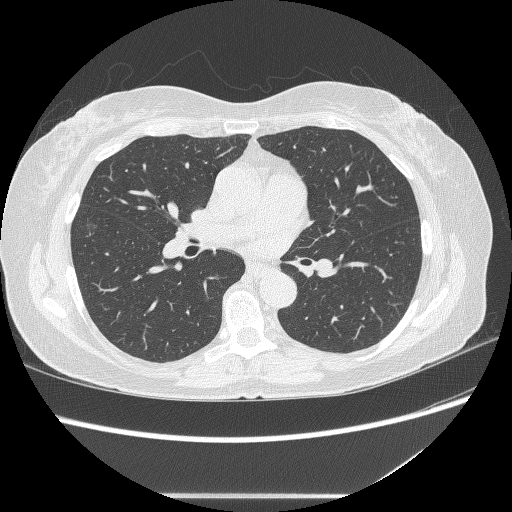
This is axial slice 139 of 236 (slice 1 is the lowest) of a chest CT; the image is 360 mm wide and the slice is 1.25 mm thick. Pulmonary nodule, outlined by all four readers, two of them on this slice. Box on this slice left=83, top=222, right=98, bottom=232, the union of the readers' outlines on this slice; the two outlines give a longest diameter on this slice between 7.3 and 9.6 mm. Ratings across the readers, for the whole nodule: texture 1/5 (non-solid), all four readers agreeing; margin from 1/5 (indistinct) to 4/5 across the four readers; sphericity from 4/5 to 5/5 (round) across the four readers; calcification absent from all four readers; internal structure soft tissue, all four readers agreeing; subtlety rated between 3 and 5 out of 5 by the four readers; malignancy likelihood 3–4/5 (the readers disagree). Scale key (1–5): texture non-solid→solid, margin indistinct→circumscribed, sphericity linear→round, subtlety extremely subtle→obvious, malignancy likelihood highly unlikely→highly suspicious of cancer. Box edges are in pixels from the top-left corner of the image.
Scan settings: 120 kVp, BONE reconstruction kernel.